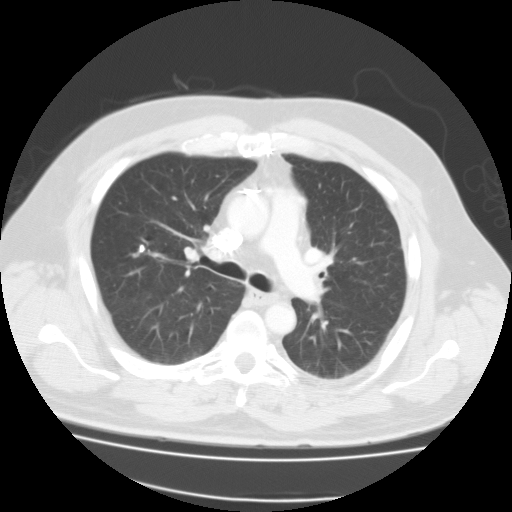
Axial slice 74 of 115 of a chest CT (slice 1 is the lowest), reconstructed with the FC01 kernel at 135 kVp; 3.00 mm slice thickness and 400 mm image width.
Pulmonary nodule, outlined by three of the four readers. Box on this slice left=138, top=245, right=145, bottom=252, the union of the readers' outlines on this slice; longest diameter on this slice 6.5 mm on average over the three outlines (6.0–7.2 mm). The readers' prevailing ratings and who disagreed, for the whole nodule: texture 5/5 (solid) from all three readers; margin 5/5 (circumscribed), all three readers agreeing; sphericity split among the readers: 2/5 (one), 3/5 (ovoid) (one), 4/5 (one); calcification solid calcification from all three readers; internal structure soft tissue, all three readers agreeing; most readers (two of three) put subtlety at 4/5, others 5/5 (one); malignancy likelihood 1/5, all three readers agreeing. Scale key (1–5): texture non-solid→solid, margin indistinct→circumscribed, sphericity linear→round, subtlety extremely subtle→obvious, malignancy likelihood highly unlikely→highly suspicious of cancer. Box edges are in pixels from the top-left corner of the image.